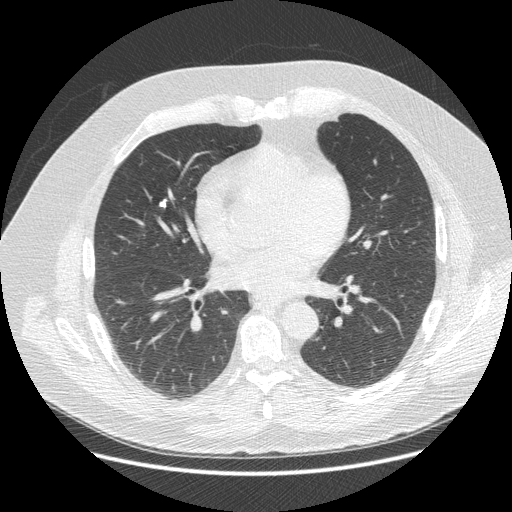
Axial chest CT slice 243 of 477 (counted from the lowest slice); tube voltage 120 kVp, convolution kernel STANDARD; slices 1.25 mm thick, image width 400 mm.
Pulmonary nodule, outlined by all four readers. Box on this slice left=159, top=199, right=167, bottom=208, the union of the readers' outlines on this slice; longest diameter on this slice 6.6 mm on average over the four outlines (5.6–7.8 mm). Ratings, by the readers' most common answer with dissent counted, for the whole nodule: most readers (three of four) put texture at 5/5 (solid), others 4/5 (one); most readers (three of four) put margin at 5/5 (circumscribed), others 4/5 (one); sphericity 3/5 (ovoid) by two of four readers; the rest gave 2/5 (one), 4/5 (one); calcification solid calcification by three of four readers, absent (one); internal structure soft tissue from all four readers; subtlety 5/5 from all four readers; most readers (three of four) put malignancy likelihood at 1/5, others 4/5 (one). Scale key (1–5): texture non-solid→solid, margin indistinct→circumscribed, sphericity linear→round, subtlety extremely subtle→obvious, malignancy likelihood highly unlikely→highly suspicious of cancer. Box edges are in pixels from the top-left corner of the image.